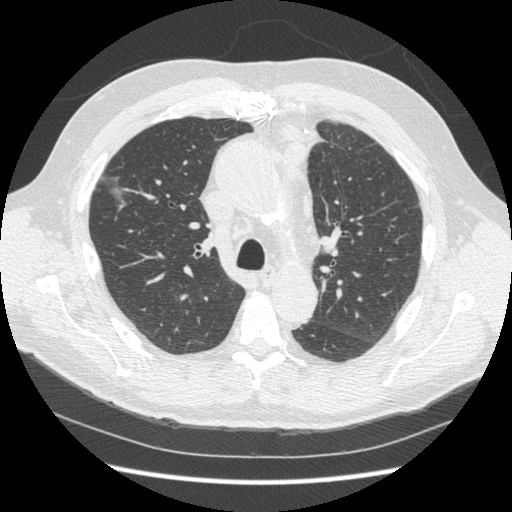
Slice 232/369 of a chest CT, counting up from the lowest; image width 360 mm, slice thickness 1.25 mm. Pulmonary nodule, outlined by one of the four readers. Box on this slice left=98, top=173, right=123, bottom=204, that reader's outline on this slice; longest diameter on this slice 24.9 mm. That reader's ratings, for the whole nodule: texture 1/5 (non-solid); margin 1/5 (indistinct); sphericity 3/5 (ovoid); calcification absent; internal structure soft tissue; subtlety 3/5; malignancy likelihood 3/5. Scale key (1–5): texture non-solid→solid, margin indistinct→circumscribed, sphericity linear→round, subtlety extremely subtle→obvious, malignancy likelihood highly unlikely→highly suspicious of cancer. Box edges are in pixels from the top-left corner of the image.
Scan settings: 120 kVp, STANDARD reconstruction kernel.